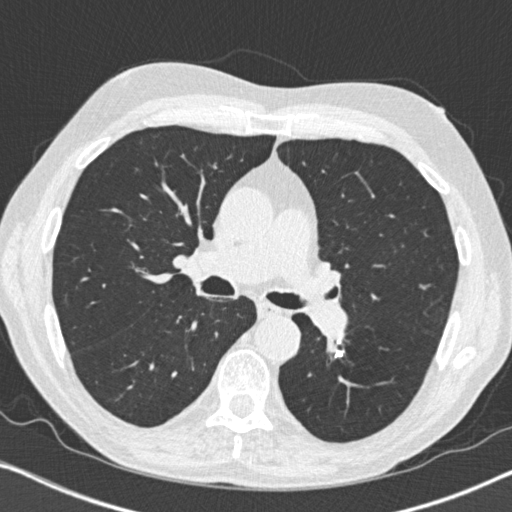
Axial chest CT slice 471 of 764 (counted from the lowest slice); tube voltage 120 kVp, convolution kernel B31f; slices 1.00 mm thick, image width 331 mm.
Pulmonary nodule at left=335, top=350, right=344, bottom=358 (box = that reader's outline on this slice), outlined by one of the four readers; longest diameter on this slice 7.4 mm. That reader's ratings, for the whole nodule: texture 5/5 (solid); margin 5/5 (circumscribed); sphericity 3/5 (ovoid); calcification solid calcification; internal structure soft tissue; subtlety 5/5; malignancy likelihood 1/5. Scale key (1–5): texture non-solid→solid, margin indistinct→circumscribed, sphericity linear→round, subtlety extremely subtle→obvious, malignancy likelihood highly unlikely→highly suspicious of cancer. Box edges are in pixels from the top-left corner of the image.